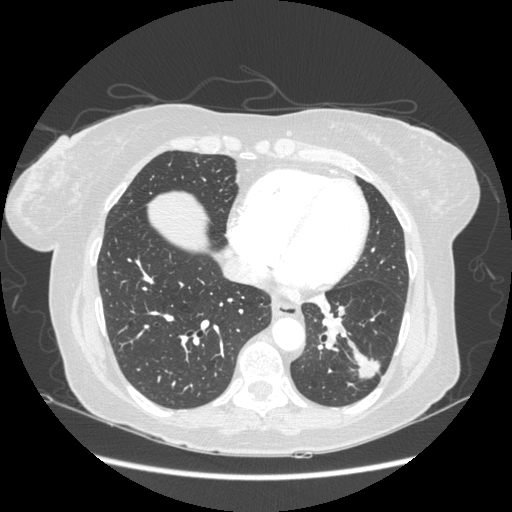
This is axial slice 81 of 230 (slice 1 is the lowest) of a chest CT; the image is 380 mm wide and the slice is 1.25 mm thick. Pulmonary nodule outlined by all four readers; box left=353, top=347, right=381, bottom=380 (the union of the readers' outlines on this slice); median longest diameter on this slice 24.7 mm (readers' outlines 20.6–25.8 mm). Median ratings and the readers' spread, for the whole nodule: texture 5/5 (solid), all four readers agreeing; margin 4/5 at the median of four readers, spread 3/5 to 5/5 (circumscribed); sphericity 3/5 (ovoid) at the median of four readers, spread 3/5 (ovoid) to 5/5 (round); calcification absent, all four readers agreeing; internal structure soft tissue, all four readers agreeing; subtlety 5/5, all four readers agreeing; malignancy likelihood 5/5 at the median of four readers, spread 3–5. Scale key (1–5): texture non-solid→solid, margin indistinct→circumscribed, sphericity linear→round, subtlety extremely subtle→obvious, malignancy likelihood highly unlikely→highly suspicious of cancer. Box edges are in pixels from the top-left corner of the image.
Scan settings: 120 kVp, STANDARD reconstruction kernel.